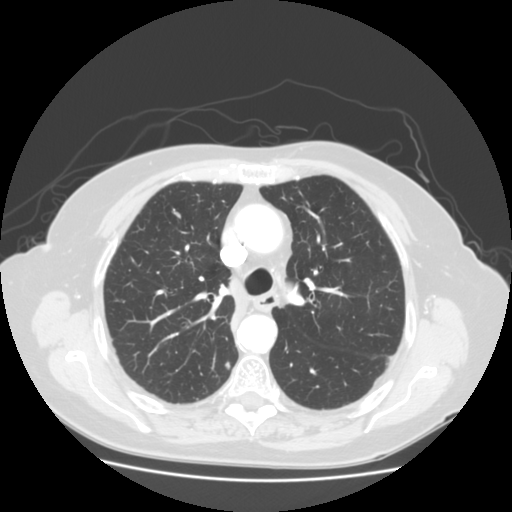
Axial chest CT slice 83 of 119 (counted from the lowest slice); 2.50 mm thick, image width 360 mm. Pulmonary nodule at left=225, top=362, right=231, bottom=370 (box = the union of the readers' outlines on this slice), outlined by two of the four readers; median longest diameter on this slice 5.7 mm (readers' outlines 5.4–6.0 mm). Ratings, median across the readers with their spread, for the whole nodule: median texture 4/5 (readers ranged 3/5 (part-solid) to 5/5 (solid)); median margin 2.5/5 (readers ranged 1/5 (indistinct) to 4/5); sphericity 3/5 (ovoid), both readers agreeing; calcification absent, both readers agreeing; internal structure soft tissue, both readers agreeing; subtlety 3/5 from both readers; malignancy likelihood 3/5, both readers agreeing. Scale key (1–5): texture non-solid→solid, margin indistinct→circumscribed, sphericity linear→round, subtlety extremely subtle→obvious, malignancy likelihood highly unlikely→highly suspicious of cancer. Box edges are in pixels from the top-left corner of the image.
Scan settings: 120 kVp, STANDARD reconstruction kernel.